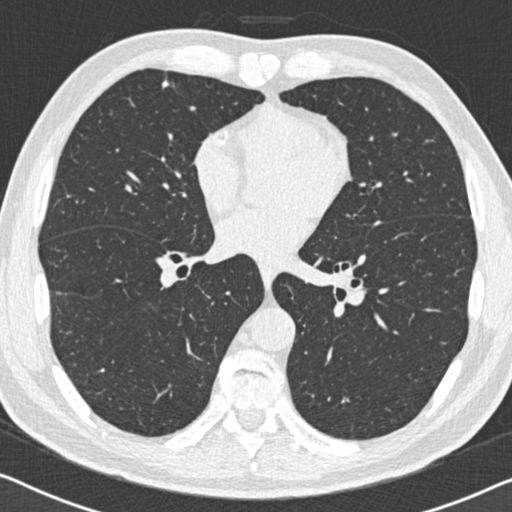
Axial slice 285 of 558 of a chest CT (slice 1 is the lowest), reconstructed with the B30f kernel at 120 kVp; 0.75 mm slice thickness and 332 mm image width.
Pulmonary nodule outlined by two of the four readers; box left=161, top=80, right=169, bottom=89 (the union of the readers' outlines on this slice); longest diameter on this slice 5.7 mm on average over the two outlines (4.7–6.7 mm). The readers' prevailing ratings and who disagreed, for the whole nodule: texture split among the readers: 4/5 (one), 5/5 (solid) (one); margin split among the readers: 3/5 (one), 4/5 (one); sphericity split among the readers: 3/5 (ovoid) (one), 4/5 (one); calcification absent from both readers; internal structure soft tissue, both readers agreeing; subtlety split among the readers: 3/5 (one), 5/5 (one); malignancy likelihood split among the readers: 2/5 (one), 3/5 (one). Scale key (1–5): texture non-solid→solid, margin indistinct→circumscribed, sphericity linear→round, subtlety extremely subtle→obvious, malignancy likelihood highly unlikely→highly suspicious of cancer. Box edges are in pixels from the top-left corner of the image.